Axial chest CT slice 530 of 672 (counted from the lowest slice); tube voltage 120 kVp, convolution kernel B30f; slices 0.60 mm thick, image width 311 mm.
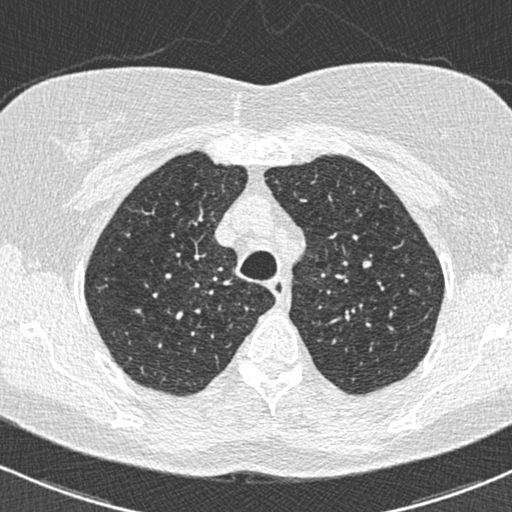
Pulmonary nodule, outlined by all four readers. Box on this slice left=362, top=261, right=372, bottom=268, the union of the readers' outlines on this slice; longest diameter on this slice 6.2 mm on average over the four outlines (6.0–6.6 mm). The readers' prevailing ratings and who disagreed, for the whole nodule: texture 5/5 (solid), all four readers agreeing; margin 5/5 (circumscribed) by three of four readers; the rest gave 4/5 (one); most readers (three of four) put sphericity at 5/5 (round), others 3/5 (ovoid) (one); calcification absent, all four readers agreeing; internal structure soft tissue from all four readers; subtlety 4/5 by two of four readers; the rest gave 1/5 (one), 5/5 (one); malignancy likelihood 3/5 by three of four readers; the rest gave 2/5 (one). Scale key (1–5): texture non-solid→solid, margin indistinct→circumscribed, sphericity linear→round, subtlety extremely subtle→obvious, malignancy likelihood highly unlikely→highly suspicious of cancer. Box edges are in pixels from the top-left corner of the image.